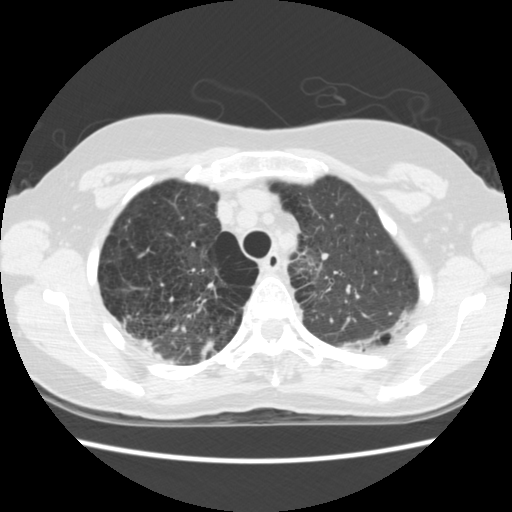
Axial chest CT slice 117 of 156 (counted from the lowest slice); 2.50 mm thick, image width 330 mm. The readers outlined no nodule of 3 mm or more on this slice.
Tube voltage 120 kVp; convolution kernel STANDARD.